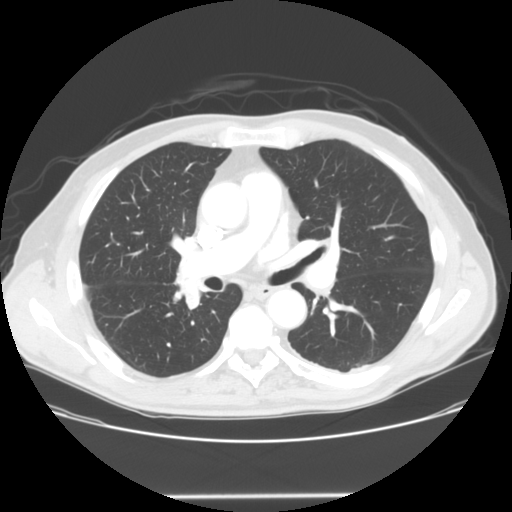
Axial slice 75 of 128 of a chest CT (slice 1 is the lowest), reconstructed with the STANDARD kernel at 120 kVp; 2.50 mm slice thickness and 380 mm image width.
This slice carries no reader outline of a nodule 3 mm or larger.